Chest CT, axial plane, 120 kVp, kernel STANDARD. Slice 112/133 from the bottom of the scan; thickness 2.50 mm; image width 400 mm.
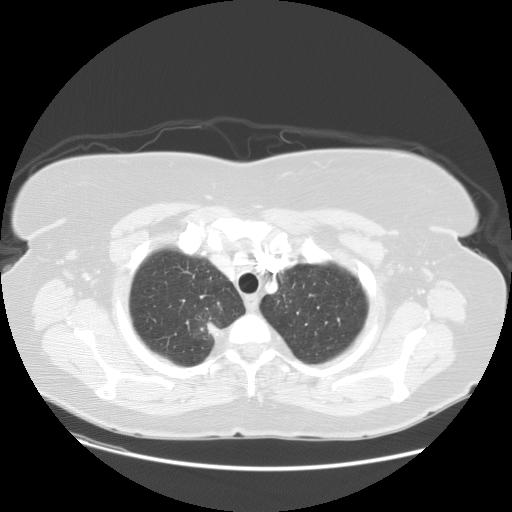
Pulmonary nodule outlined by all four readers; box left=206, top=320, right=219, bottom=337 (the union of the readers' outlines on this slice); longest diameter on this slice 12.7 mm on average over the four outlines (11.2–15.0 mm). The readers' prevailing ratings and who disagreed, for the whole nodule: texture 5/5 (solid) by two of four readers; the rest gave 3/5 (part-solid) (one), 4/5 (one); margin 3/5 by three of four readers; the rest gave 1/5 (indistinct) (one); sphericity 3/5 (ovoid) by two of four readers; the rest gave 2/5 (one), 4/5 (one); calcification absent, all four readers agreeing; internal structure soft tissue from all four readers; subtlety 5/5 from all four readers; most readers (three of four) put malignancy likelihood at 5/5, others 3/5 (one). Scale key (1–5): texture non-solid→solid, margin indistinct→circumscribed, sphericity linear→round, subtlety extremely subtle→obvious, malignancy likelihood highly unlikely→highly suspicious of cancer. Box edges are in pixels from the top-left corner of the image.